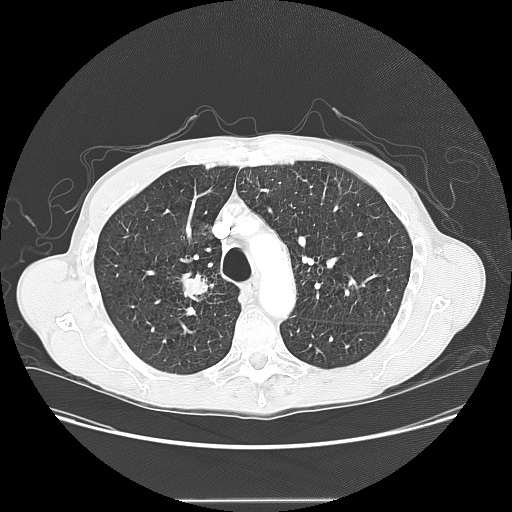
Axial chest CT slice 106 of 145 (counted from the lowest slice); 2.50 mm thick, image width 400 mm. Pulmonary nodule, outlined by all four readers. Box on this slice left=181, top=271, right=214, bottom=302, the union of the readers' outlines on this slice; the four outlines give a longest diameter on this slice between 20.0 and 27.1 mm. Ratings across the readers, for the whole nodule: texture from 4/5 to 5/5 (solid) across the four readers; margin from 2/5 to 4/5 across the four readers; sphericity from 3/5 (ovoid) to 5/5 (round) across the four readers; calcification absent from all four readers; internal structure soft tissue, all four readers agreeing; subtlety 5/5, all four readers agreeing; malignancy likelihood from 4/5 to 5/5 across the four readers. Scale key (1–5): texture non-solid→solid, margin indistinct→circumscribed, sphericity linear→round, subtlety extremely subtle→obvious, malignancy likelihood highly unlikely→highly suspicious of cancer. Box edges are in pixels from the top-left corner of the image.
Scan settings: 120 kVp, LUNG reconstruction kernel.